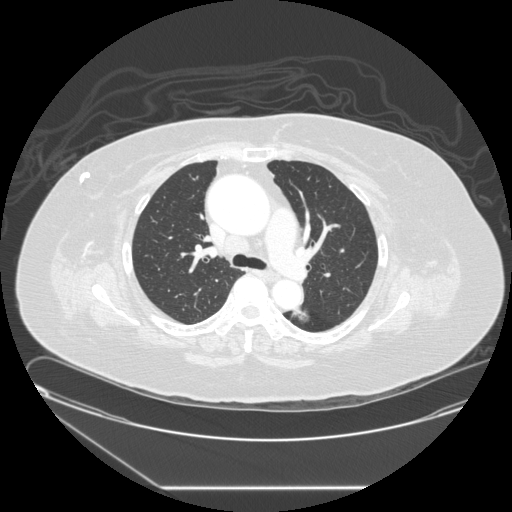
Axial chest CT slice 176 of 257 (counted from the lowest slice); 1.25 mm thick, image width 436 mm. Pulmonary nodule at left=292, top=308, right=310, bottom=323 (box = the union of the readers' outlines on this slice), outlined by all four readers; median longest diameter on this slice 14.7 mm (readers' outlines 12.7–15.8 mm). Median ratings and the readers' spread, for the whole nodule: median texture 3/5 (part-solid) (readers ranged 1/5 (non-solid) to 5/5 (solid)); median margin 3.5/5 (readers ranged 2/5 to 4/5); sphericity 4/5 at the median of four readers, spread 3/5 (ovoid) to 5/5 (round); calcification absent, all four readers agreeing; internal structure soft tissue, all four readers agreeing; median subtlety 4/5 (readers ranged 1–4); median malignancy likelihood 3.5/5 (readers ranged 2–5). Scale key (1–5): texture non-solid→solid, margin indistinct→circumscribed, sphericity linear→round, subtlety extremely subtle→obvious, malignancy likelihood highly unlikely→highly suspicious of cancer. Box edges are in pixels from the top-left corner of the image.
Scan settings: 120 kVp, STANDARD reconstruction kernel.